Axial chest CT slice 83 of 144 (counted from the lowest slice); tube voltage 120 kVp, convolution kernel STANDARD; slices 2.50 mm thick, image width 400 mm.
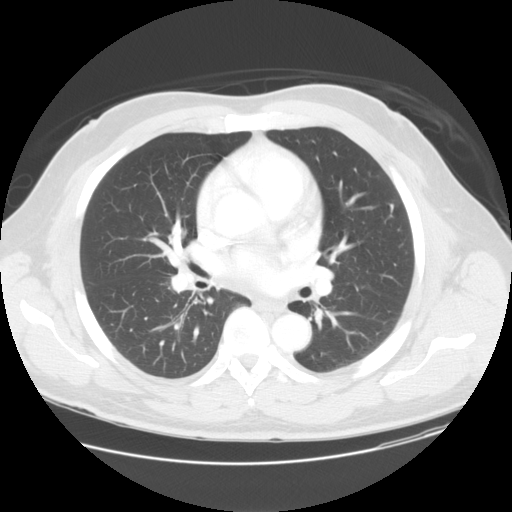
Pulmonary nodule at left=179, top=228, right=186, bottom=239 (box = the union of the readers' outlines on this slice), outlined by three of the four readers; median longest diameter on this slice 8.0 mm (readers' outlines 7.1–8.5 mm). Median ratings and the readers' spread, for the whole nodule: texture 5/5 (solid), all three readers agreeing; margin 4/5 at the median of three readers, spread 4/5 to 5/5 (circumscribed); sphericity 3/5 (ovoid) at the median of three readers, spread 3/5 (ovoid) to 4/5; calcification: absent (two), non-central calcification (one); internal structure soft tissue from all three readers; subtlety 4/5 at the median of three readers, spread 4–5; median malignancy likelihood 4/5 (readers ranged 3–4). Scale key (1–5): texture non-solid→solid, margin indistinct→circumscribed, sphericity linear→round, subtlety extremely subtle→obvious, malignancy likelihood highly unlikely→highly suspicious of cancer. Box edges are in pixels from the top-left corner of the image.